One axial slice (227 of 246, counting up from the lowest) of a chest CT acquired at 120 kVp with the BONE kernel; the image is 334 mm wide and the slice is 1.25 mm thick.
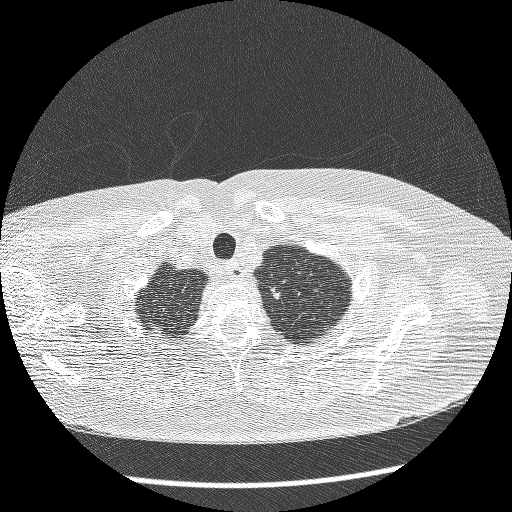
Pulmonary nodule, outlined by all four readers. Box on this slice left=270, top=287, right=281, bottom=300, the union of the readers' outlines on this slice; median longest diameter on this slice 7.9 mm (readers' outlines 4.6–8.9 mm). Median ratings and the readers' spread, for the whole nodule: texture 5/5 (solid) from all four readers; median margin 4/5 (readers ranged 1/5 (indistinct) to 5/5 (circumscribed)); median sphericity 2/5 (readers ranged 2/5 to 4/5); calcification absent from all four readers; internal structure soft tissue, all four readers agreeing; median subtlety 3/5 (readers ranged 3–4); median malignancy likelihood 2.5/5 (readers ranged 2–4). Scale key (1–5): texture non-solid→solid, margin indistinct→circumscribed, sphericity linear→round, subtlety extremely subtle→obvious, malignancy likelihood highly unlikely→highly suspicious of cancer. Box edges are in pixels from the top-left corner of the image.